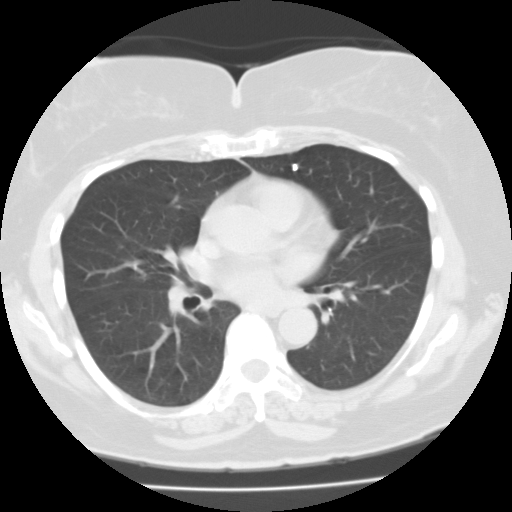
This is axial slice 63 of 112 (slice 1 is the lowest) of a chest CT; the image is 333 mm wide and the slice is 3.00 mm thick. Pulmonary nodule at left=292, top=163, right=299, bottom=172 (box = the union of the readers' outlines on this slice), outlined by three of the four readers; longest diameter on this slice 5.1–6.2 mm across the three outlines. Ratings across the readers, for the whole nodule: texture 5/5 (solid), all three readers agreeing; margin 5/5 (circumscribed) from all three readers; sphericity from 3/5 (ovoid) to 5/5 (round) across the three readers; calcification solid calcification, all three readers agreeing; internal structure soft tissue, all three readers agreeing; subtlety from 4/5 to 5/5 across the three readers; malignancy likelihood 1/5 from all three readers. Scale key (1–5): texture non-solid→solid, margin indistinct→circumscribed, sphericity linear→round, subtlety extremely subtle→obvious, malignancy likelihood highly unlikely→highly suspicious of cancer. Box edges are in pixels from the top-left corner of the image.
Acquired at 135 kVp and reconstructed with the FC01 kernel.